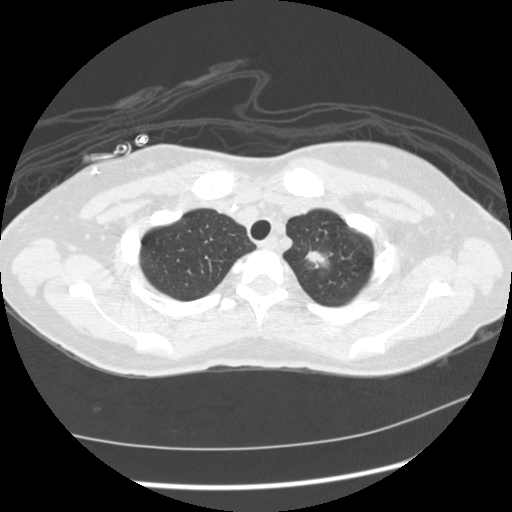
Chest CT, axial plane, 120 kVp, kernel STANDARD. Slice 175/209 from the bottom of the scan; thickness 1.25 mm; image width 355 mm.
Pulmonary nodule, outlined by all four readers. Box on this slice left=305, top=250, right=331, bottom=270, the union of the readers' outlines on this slice; longest diameter on this slice 16.5 mm on average over the four outlines (14.3–19.3 mm). Ratings, by the readers' most common answer with dissent counted, for the whole nodule: texture 4/5 by three of four readers; the rest gave 5/5 (solid) (one); margin split among the readers: 3/5 (two), 4/5 (two); sphericity split among the readers: 2/5 (one), 3/5 (ovoid) (one), 4/5 (one), 5/5 (round) (one); calcification absent, all four readers agreeing; internal structure soft tissue from all four readers; subtlety 5/5, all four readers agreeing; malignancy likelihood 5/5 by two of four readers; the rest gave 3/5 (one), 4/5 (one). Scale key (1–5): texture non-solid→solid, margin indistinct→circumscribed, sphericity linear→round, subtlety extremely subtle→obvious, malignancy likelihood highly unlikely→highly suspicious of cancer. Box edges are in pixels from the top-left corner of the image.